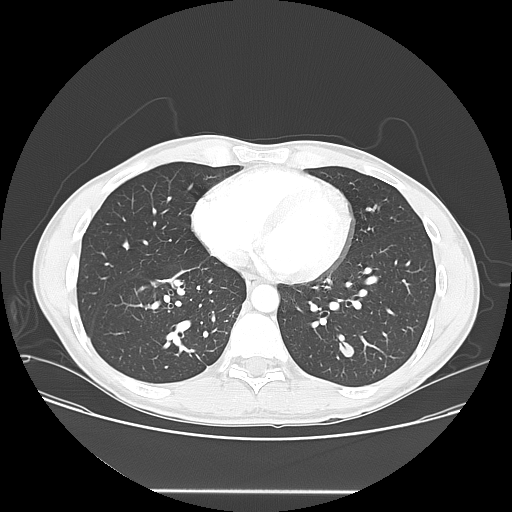
One axial slice (65 of 150, counting up from the lowest) of a chest CT acquired at 120 kVp with the LUNG kernel; the image is 400 mm wide and the slice is 2.50 mm thick.
Pulmonary nodule, outlined by all four readers. Box on this slice left=338, top=342, right=354, bottom=357, the union of the readers' outlines on this slice; median longest diameter on this slice 15.0 mm (readers' outlines 14.0–15.0 mm). Median ratings and the readers' spread, for the whole nodule: median texture 5/5 (solid) (readers ranged 4/5 to 5/5 (solid)); median margin 5/5 (circumscribed) (readers ranged 4/5 to 5/5 (circumscribed)); sphericity 2.5/5 at the median of four readers, spread 2/5 to 5/5 (round); calcification absent from all four readers; internal structure soft tissue, all four readers agreeing; median subtlety 4/5 (readers ranged 3–5); malignancy likelihood 3/5 at the median of four readers, spread 2–4. Scale key (1–5): texture non-solid→solid, margin indistinct→circumscribed, sphericity linear→round, subtlety extremely subtle→obvious, malignancy likelihood highly unlikely→highly suspicious of cancer. Box edges are in pixels from the top-left corner of the image.